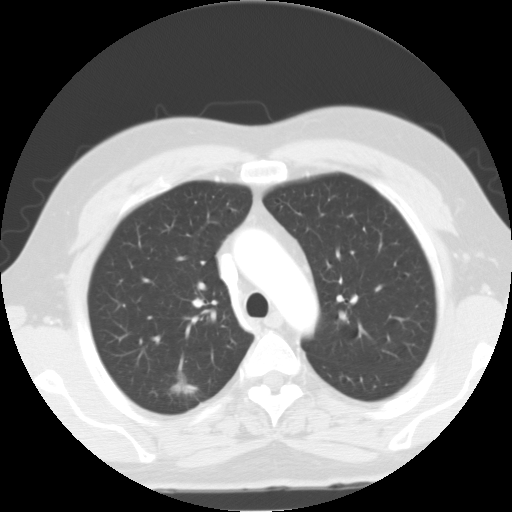
One axial slice (81 of 116, counting up from the lowest) of a chest CT acquired at 135 kVp with the FC01 kernel; the image is 354 mm wide and the slice is 3.00 mm thick.
Pulmonary nodule at left=169, top=372, right=200, bottom=400 (box = the union of the readers' outlines on this slice), outlined by all four readers; longest diameter on this slice 21.2 mm on average over the four outlines (19.7–22.2 mm). The readers' prevailing ratings and who disagreed, for the whole nodule: most readers (three of four) put texture at 3/5 (part-solid), others 5/5 (solid) (one); most readers (three of four) put margin at 2/5, others 1/5 (indistinct) (one); most readers (three of four) put sphericity at 3/5 (ovoid), others 2/5 (one); calcification absent, all four readers agreeing; internal structure soft tissue, all four readers agreeing; most readers (three of four) put subtlety at 5/5, others 4/5 (one); malignancy likelihood split among the readers: 2/5 (one), 3/5 (one), 4/5 (one), 5/5 (one). Scale key (1–5): texture non-solid→solid, margin indistinct→circumscribed, sphericity linear→round, subtlety extremely subtle→obvious, malignancy likelihood highly unlikely→highly suspicious of cancer. Box edges are in pixels from the top-left corner of the image.